Axial slice 400 of 449 of a chest CT (slice 1 is the lowest), reconstructed with the STANDARD kernel at 120 kVp; 1.25 mm slice thickness and 320 mm image width.
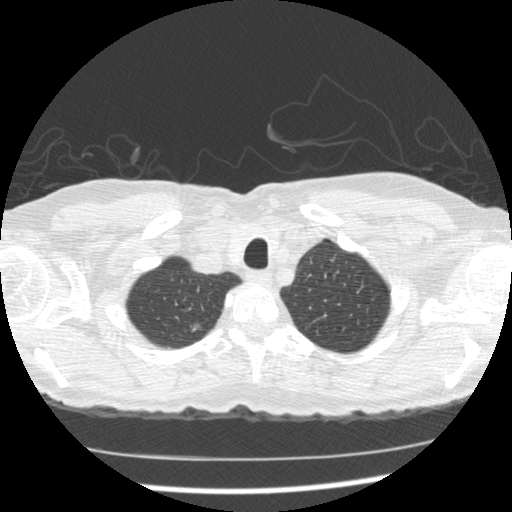
Pulmonary nodule outlined by two of the four readers; box left=190, top=323, right=201, bottom=332 (the union of the readers' outlines on this slice); the two outlines give a longest diameter on this slice of 7.8 mm. Ratings across the readers, for the whole nodule: texture 3/5 (part-solid) from both readers; margin from 3/5 to 4/5 across the two readers; sphericity from 2/5 to 4/5 across the two readers; calcification absent from both readers; internal structure split among the readers: soft tissue (one), air (one); subtlety 3/5 from both readers; malignancy likelihood rated between 3 and 4 out of 5 by the two readers. Scale key (1–5): texture non-solid→solid, margin indistinct→circumscribed, sphericity linear→round, subtlety extremely subtle→obvious, malignancy likelihood highly unlikely→highly suspicious of cancer. Box edges are in pixels from the top-left corner of the image.